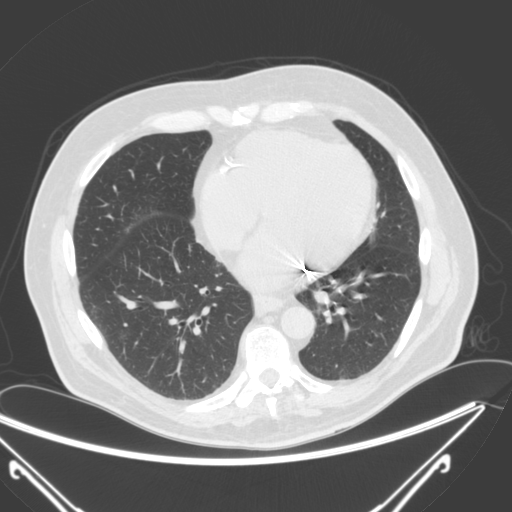
Axial chest CT slice 101 of 290 (counted from the lowest slice); 2.00 mm thick, image width 418 mm. None of the four readers outlined a nodule of 3 mm or more on this slice.
Scan settings: 120 kVp, B reconstruction kernel.